Axial slice 54 of 127 of a chest CT (slice 1 is the lowest), reconstructed with the STANDARD kernel at 120 kVp; 2.50 mm slice thickness and 360 mm image width.
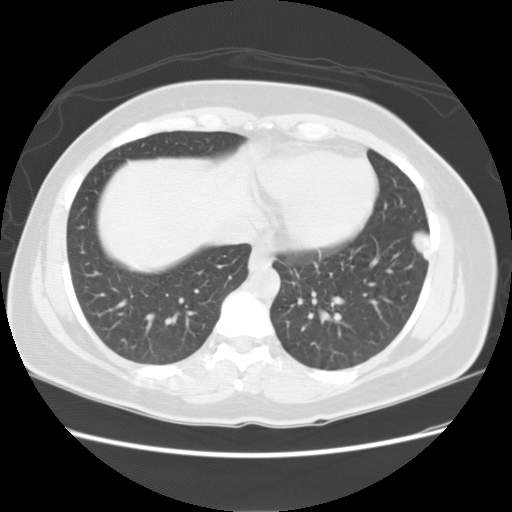
Pulmonary nodule, outlined by all four readers. Box on this slice left=411, top=230, right=431, bottom=261, the union of the readers' outlines on this slice; longest diameter on this slice 21.7 mm on average over the four outlines (18.9–23.0 mm). Ratings, by the readers' most common answer with dissent counted, for the whole nodule: texture 5/5 (solid) from all four readers; margin 5/5 (circumscribed) by three of four readers; the rest gave 4/5 (one); most readers (three of four) put sphericity at 3/5 (ovoid), others 5/5 (round) (one); calcification absent, all four readers agreeing; internal structure soft tissue from all four readers; subtlety 5/5, all four readers agreeing; malignancy likelihood 5/5 by two of four readers; the rest gave 3/5 (one), 4/5 (one). Scale key (1–5): texture non-solid→solid, margin indistinct→circumscribed, sphericity linear→round, subtlety extremely subtle→obvious, malignancy likelihood highly unlikely→highly suspicious of cancer. Box edges are in pixels from the top-left corner of the image.